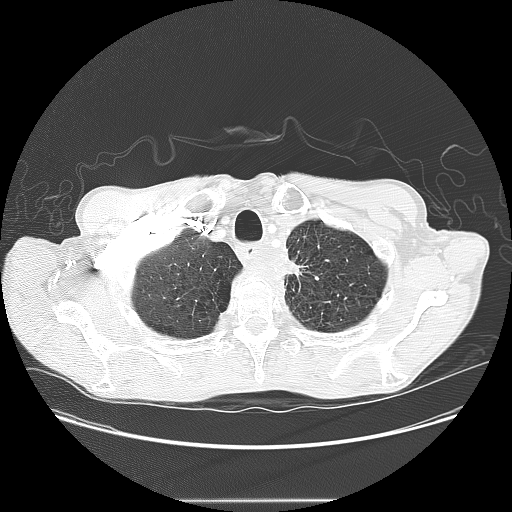
One axial slice (128 of 145, counting up from the lowest) of a chest CT acquired at 120 kVp with the LUNG kernel; the image is 400 mm wide and the slice is 2.50 mm thick.
Pulmonary nodule at left=286, top=261, right=300, bottom=275 (box = that reader's outline on this slice), outlined by one of the four readers; longest diameter on this slice 11.9 mm. That reader's ratings, for the whole nodule: texture 5/5 (solid); margin 2/5; sphericity 5/5 (round); calcification absent; internal structure soft tissue; subtlety 4/5; malignancy likelihood 5/5. Scale key (1–5): texture non-solid→solid, margin indistinct→circumscribed, sphericity linear→round, subtlety extremely subtle→obvious, malignancy likelihood highly unlikely→highly suspicious of cancer. Box edges are in pixels from the top-left corner of the image.